One axial slice (86 of 260, counting up from the lowest) of a chest CT acquired at 120 kVp with the BONE kernel; the image is 360 mm wide and the slice is 1.25 mm thick.
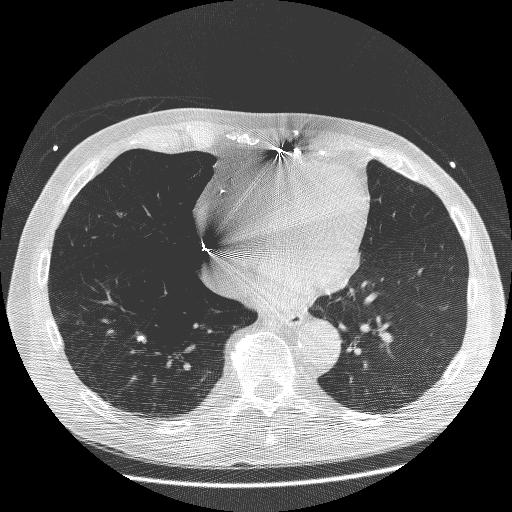
Pulmonary nodule outlined by three of the four readers; box left=137, top=336, right=144, bottom=342 (the union of the readers' outlines on this slice); longest diameter on this slice 5.4–6.0 mm across the three outlines. The readers' ratings, as ranges where they differ, for the whole nodule: texture 5/5 (solid), all three readers agreeing; margin 5/5 (circumscribed), all three readers agreeing; sphericity from 3/5 (ovoid) to 5/5 (round) across the three readers; calcification solid calcification from all three readers; internal structure soft tissue from all three readers; subtlety 5/5 from all three readers; malignancy likelihood 1/5 from all three readers. Scale key (1–5): texture non-solid→solid, margin indistinct→circumscribed, sphericity linear→round, subtlety extremely subtle→obvious, malignancy likelihood highly unlikely→highly suspicious of cancer. Box edges are in pixels from the top-left corner of the image.